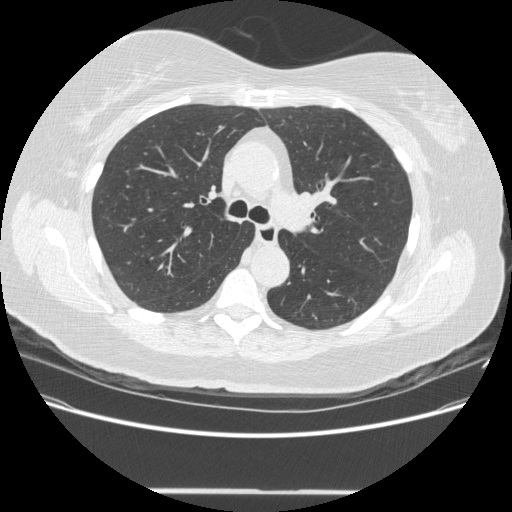
Slice 309/481 of a chest CT, counting up from the lowest; image width 380 mm, slice thickness 1.25 mm. Pulmonary nodule outlined by three of the four readers, one of them on this slice; box left=165, top=267, right=169, bottom=274 (the one reader's outline on this slice); longest diameter on this slice 5.7 mm. The readers' prevailing ratings and who disagreed, for the whole nodule: texture 4/5, all three readers agreeing; margin 4/5 by two of three readers; the rest gave 3/5 (one); sphericity 3/5 (ovoid) by two of three readers; the rest gave 4/5 (one); calcification absent from all three readers; internal structure soft tissue, all three readers agreeing; most readers (two of three) put subtlety at 4/5, others 5/5 (one); most readers (two of three) put malignancy likelihood at 5/5, others 4/5 (one). Scale key (1–5): texture non-solid→solid, margin indistinct→circumscribed, sphericity linear→round, subtlety extremely subtle→obvious, malignancy likelihood highly unlikely→highly suspicious of cancer. Box edges are in pixels from the top-left corner of the image.
Acquired at 120 kVp and reconstructed with the STANDARD kernel.